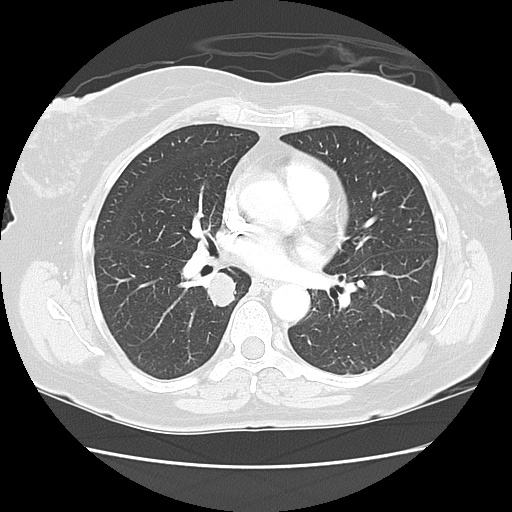
This is axial slice 74 of 130 (slice 1 is the lowest) of a chest CT; the image is 340 mm wide and the slice is 2.50 mm thick. Pulmonary nodule outlined by all four readers; box left=207, top=272, right=236, bottom=307 (the union of the readers' outlines on this slice); longest diameter on this slice 22.9 mm on average over the four outlines (22.3–23.7 mm). The readers' prevailing ratings and who disagreed, for the whole nodule: texture 5/5 (solid), all four readers agreeing; margin 5/5 (circumscribed) by three of four readers; the rest gave 4/5 (one); sphericity split among the readers: 4/5 (two), 5/5 (round) (two); calcification absent from all four readers; internal structure soft tissue, all four readers agreeing; subtlety 5/5 from all four readers; most readers (three of four) put malignancy likelihood at 5/5, others 2/5 (one). Scale key (1–5): texture non-solid→solid, margin indistinct→circumscribed, sphericity linear→round, subtlety extremely subtle→obvious, malignancy likelihood highly unlikely→highly suspicious of cancer. Box edges are in pixels from the top-left corner of the image.
Tube voltage 120 kVp; convolution kernel LUNG.